Chest CT, axial plane, 120 kVp, kernel BONE. Slice 50/230 from the bottom of the scan; thickness 1.25 mm; image width 375 mm.
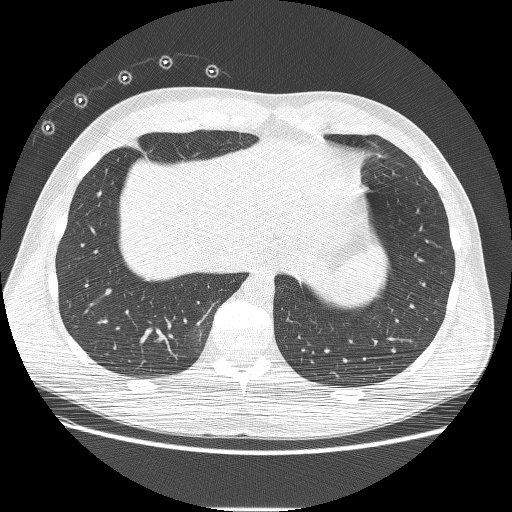
Two pulmonary nodules on this slice, listed from the image's left to its right. (1) Pulmonary nodule, outlined by two of the four readers. Box on this slice left=97, top=191, right=101, bottom=197, the union of the readers' outlines on this slice; longest diameter on this slice 5.1 mm on average over the two outlines (4.9–5.3 mm). The readers' prevailing ratings and who disagreed, for the whole nodule: texture 5/5 (solid), both readers agreeing; margin split among the readers: 4/5 (one), 5/5 (circumscribed) (one); sphericity split among the readers: 2/5 (one), 3/5 (ovoid) (one); calcification absent from both readers; internal structure soft tissue from both readers; subtlety split among the readers: 1/5 (one), 3/5 (one); malignancy likelihood split among the readers: 2/5 (one), 3/5 (one). (2) Pulmonary nodule outlined by all four readers, one of them on this slice; box left=128, top=140, right=144, bottom=153 (the one reader's outline on this slice); longest diameter on this slice 13.1 mm. Ratings, by the readers' most common answer with dissent counted, for the whole nodule: texture 5/5 (solid), all four readers agreeing; margin 5/5 (circumscribed) by two of four readers; the rest gave 3/5 (one), 4/5 (one); sphericity split among the readers: 3/5 (ovoid) (two), 4/5 (two); calcification absent, all four readers agreeing; internal structure soft tissue, all four readers agreeing; subtlety 5/5 from all four readers; malignancy likelihood 5/5 by three of four readers; the rest gave 4/5 (one). Scale key (1–5): texture non-solid→solid, margin indistinct→circumscribed, sphericity linear→round, subtlety extremely subtle→obvious, malignancy likelihood highly unlikely→highly suspicious of cancer. Box edges are in pixels from the top-left corner of the image.